Axial slice 192 of 278 of a chest CT (slice 1 is the lowest), reconstructed with the B45f kernel at 120 kVp; 1.00 mm slice thickness and 290 mm image width.
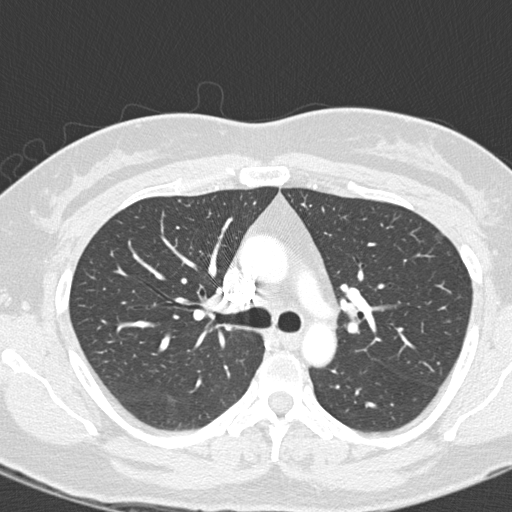
Pulmonary nodule outlined by three of the four readers, one of them on this slice; box left=435, top=234, right=442, bottom=243 (the one reader's outline on this slice); longest diameter on this slice 5.6 mm. The readers' ratings, as ranges where they differ, for the whole nodule: texture from 1/5 (non-solid) to 5/5 (solid) across the three readers; margin from 1/5 (indistinct) to 5/5 (circumscribed) across the three readers; sphericity from 3/5 (ovoid) to 5/5 (round) across the three readers; calcification: absent (two), solid calcification (one); internal structure soft tissue, all three readers agreeing; subtlety rated between 1 and 5 out of 5 by the three readers; malignancy likelihood 1–4/5 (the readers disagree). Scale key (1–5): texture non-solid→solid, margin indistinct→circumscribed, sphericity linear→round, subtlety extremely subtle→obvious, malignancy likelihood highly unlikely→highly suspicious of cancer. Box edges are in pixels from the top-left corner of the image.